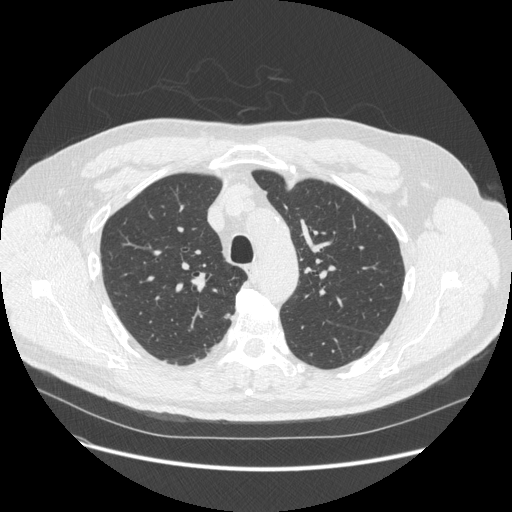
This is axial slice 390 of 541 (slice 1 is the lowest) of a chest CT; the image is 400 mm wide and the slice is 1.25 mm thick. Pulmonary nodule, outlined by three of the four readers. Box on this slice left=223, top=313, right=231, bottom=319, the union of the readers' outlines on this slice; longest diameter on this slice 5.6–7.0 mm across the three outlines. The readers' ratings, as ranges where they differ, for the whole nodule: texture 5/5 (solid) from all three readers; margin from 3/5 to 5/5 (circumscribed) across the three readers; sphericity from 2/5 to 4/5 across the three readers; calcification absent, all three readers agreeing; internal structure soft tissue from all three readers; subtlety rated between 3 and 5 out of 5 by the three readers; malignancy likelihood rated between 2 and 4 out of 5 by the three readers. Scale key (1–5): texture non-solid→solid, margin indistinct→circumscribed, sphericity linear→round, subtlety extremely subtle→obvious, malignancy likelihood highly unlikely→highly suspicious of cancer. Box edges are in pixels from the top-left corner of the image.
Acquired at 120 kVp and reconstructed with the STANDARD kernel.